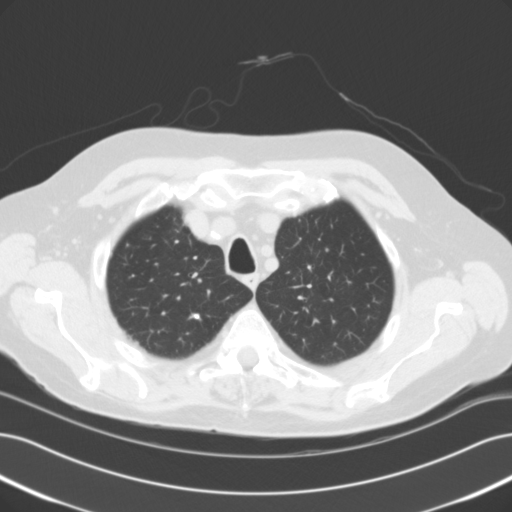
Axial slice 99 of 118 of a chest CT (slice 1 is the lowest), reconstructed with the B31f kernel at 120 kVp; 3.00 mm slice thickness and 362 mm image width.
Pulmonary nodule at left=190, top=314, right=200, bottom=319 (box = the union of the readers' outlines on this slice), outlined by two of the four readers; longest diameter on this slice 6.6 mm on average over the two outlines (6.1–7.2 mm). Ratings, by the readers' most common answer with dissent counted, for the whole nodule: texture 5/5 (solid) from both readers; margin split among the readers: 4/5 (one), 5/5 (circumscribed) (one); sphericity split among the readers: 2/5 (one), 4/5 (one); calcification solid calcification from both readers; internal structure soft tissue, both readers agreeing; subtlety split among the readers: 1/5 (one), 5/5 (one); malignancy likelihood 1/5 from both readers. Scale key (1–5): texture non-solid→solid, margin indistinct→circumscribed, sphericity linear→round, subtlety extremely subtle→obvious, malignancy likelihood highly unlikely→highly suspicious of cancer. Box edges are in pixels from the top-left corner of the image.